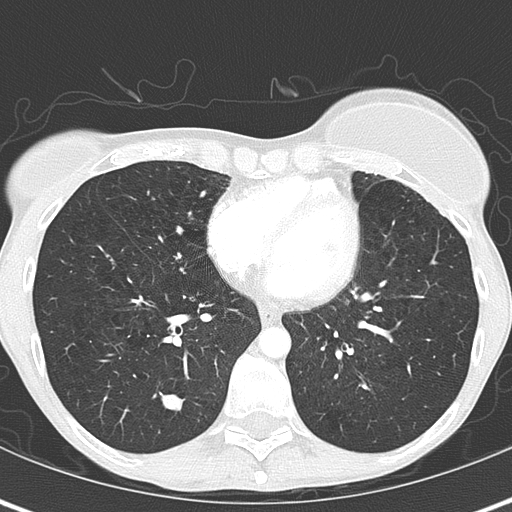
Slice 162/345 of a chest CT, counting up from the lowest; image width 277 mm, slice thickness 2.00 mm. Pulmonary nodule outlined by all four readers; box left=161, top=394, right=185, bottom=411 (the union of the readers' outlines on this slice); longest diameter on this slice 12.6 mm on average over the four outlines (12.2–12.8 mm). Ratings, by the readers' most common answer with dissent counted, for the whole nodule: texture 5/5 (solid), all four readers agreeing; margin 5/5 (circumscribed), all four readers agreeing; sphericity split among the readers: 3/5 (ovoid) (two), 5/5 (round) (two); calcification split among the readers: laminated calcification (two), solid calcification (two); internal structure soft tissue, all four readers agreeing; subtlety 5/5, all four readers agreeing; malignancy likelihood 1/5, all four readers agreeing. Scale key (1–5): texture non-solid→solid, margin indistinct→circumscribed, sphericity linear→round, subtlety extremely subtle→obvious, malignancy likelihood highly unlikely→highly suspicious of cancer. Box edges are in pixels from the top-left corner of the image.
Scan settings: 120 kVp, B70f reconstruction kernel.